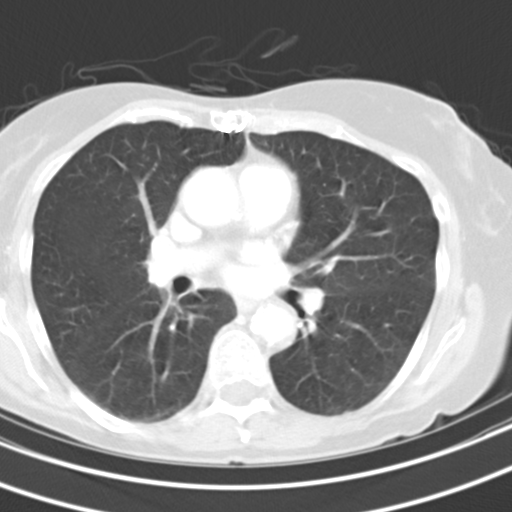
One axial slice (100 of 129, counting up from the lowest) of a chest CT acquired at 130 kVp with the B30s kernel; the image is 302 mm wide and the slice is 5.00 mm thick.
None of the four readers outlined a nodule of 3 mm or more on this slice.